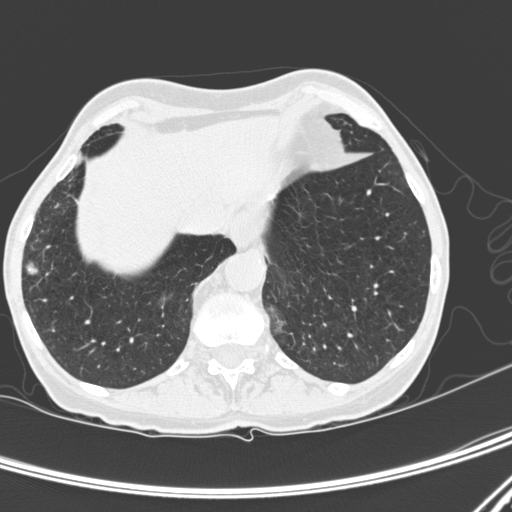
Chest CT, axial plane, 120 kVp, kernel D. Slice 61/300 from the bottom of the scan; thickness 1.00 mm; image width 311 mm.
Pulmonary nodule, outlined by all four readers. Box on this slice left=24, top=261, right=39, bottom=275, the union of the readers' outlines on this slice; longest diameter on this slice 8.9 mm on average over the four outlines (7.6–9.6 mm). Ratings, by the readers' most common answer with dissent counted, for the whole nodule: texture 5/5 (solid) from all four readers; margin 5/5 (circumscribed), all four readers agreeing; most readers (three of four) put sphericity at 4/5, others 5/5 (round) (one); calcification solid calcification by three of four readers, absent (one); internal structure soft tissue, all four readers agreeing; subtlety 5/5 from all four readers; most readers (three of four) put malignancy likelihood at 1/5, others 4/5 (one). Scale key (1–5): texture non-solid→solid, margin indistinct→circumscribed, sphericity linear→round, subtlety extremely subtle→obvious, malignancy likelihood highly unlikely→highly suspicious of cancer. Box edges are in pixels from the top-left corner of the image.